Axial chest CT slice 40 of 123 (counted from the lowest slice); tube voltage 140 kVp, convolution kernel STANDARD; slices 2.50 mm thick, image width 360 mm.
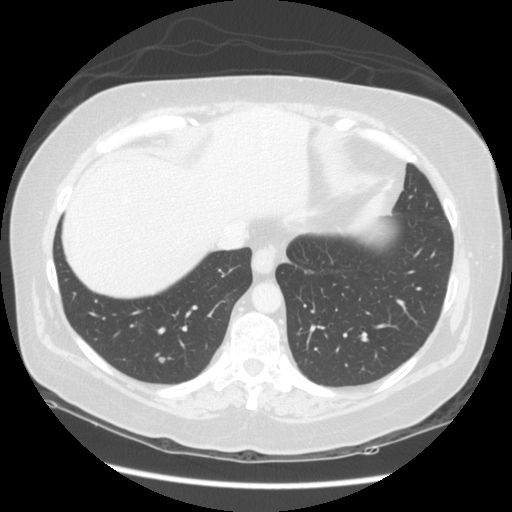
Pulmonary nodule, outlined by two of the four readers. Box on this slice left=158, top=356, right=166, bottom=363, the union of the readers' outlines on this slice; median longest diameter on this slice 6.2 mm (readers' outlines 6.0–6.5 mm). Ratings, median across the readers with their spread, for the whole nodule: median texture 4/5 (readers ranged 3/5 (part-solid) to 5/5 (solid)); margin 3.5/5 at the median of two readers, spread 2/5 to 5/5 (circumscribed); median sphericity 4.5/5 (readers ranged 4/5 to 5/5 (round)); calcification absent from both readers; internal structure soft tissue from both readers; median subtlety 3.5/5 (readers ranged 3–4); median malignancy likelihood 3/5 (readers ranged 2–4). Scale key (1–5): texture non-solid→solid, margin indistinct→circumscribed, sphericity linear→round, subtlety extremely subtle→obvious, malignancy likelihood highly unlikely→highly suspicious of cancer. Box edges are in pixels from the top-left corner of the image.